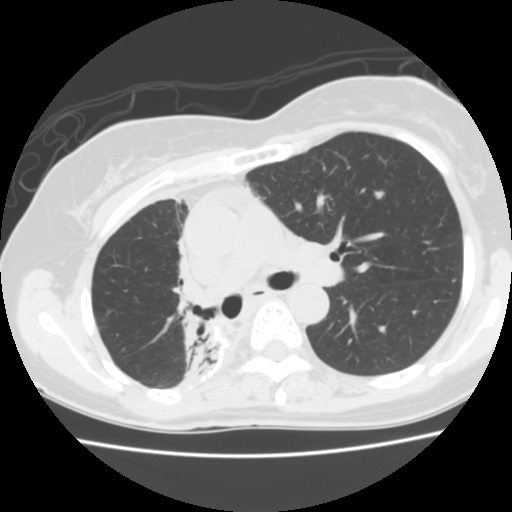
Chest CT, axial plane, 120 kVp, kernel STANDARD. Slice 97/141 from the bottom of the scan; thickness 2.50 mm; image width 300 mm.
Pulmonary nodule outlined by all four readers; box left=373, top=189, right=385, bottom=200 (the union of the readers' outlines on this slice); the four outlines give a longest diameter on this slice between 6.1 and 7.9 mm. The readers' ratings, as ranges where they differ, for the whole nodule: texture from 4/5 to 5/5 (solid) across the four readers; margin from 1/5 (indistinct) to 5/5 (circumscribed) across the four readers; sphericity from 4/5 to 5/5 (round) across the four readers; calcification absent, all four readers agreeing; internal structure soft tissue, all four readers agreeing; subtlety rated between 3 and 5 out of 5 by the four readers; malignancy likelihood from 2/5 to 3/5 across the four readers. Scale key (1–5): texture non-solid→solid, margin indistinct→circumscribed, sphericity linear→round, subtlety extremely subtle→obvious, malignancy likelihood highly unlikely→highly suspicious of cancer. Box edges are in pixels from the top-left corner of the image.